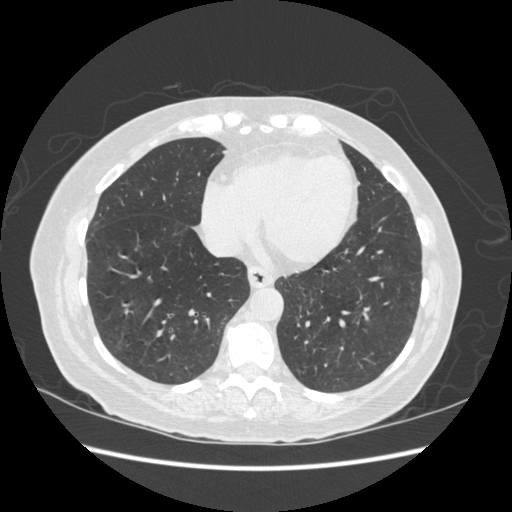
Axial chest CT slice 168 of 513 (counted from the lowest slice); tube voltage 120 kVp, convolution kernel STANDARD; slices 1.25 mm thick, image width 360 mm.
Pulmonary nodule at left=156, top=330, right=162, bottom=337 (box = the union of the readers' outlines on this slice), outlined by two of the four readers; median longest diameter on this slice 5.2 mm (readers' outlines 5.1–5.4 mm). Median ratings and the readers' spread, for the whole nodule: median texture 4.5/5 (readers ranged 4/5 to 5/5 (solid)); margin 4/5 from both readers; sphericity 3/5 (ovoid) at the median of two readers, spread 2/5 to 4/5; calcification absent from both readers; internal structure soft tissue from both readers; subtlety 2/5, both readers agreeing; median malignancy likelihood 1.5/5 (readers ranged 1–2). Scale key (1–5): texture non-solid→solid, margin indistinct→circumscribed, sphericity linear→round, subtlety extremely subtle→obvious, malignancy likelihood highly unlikely→highly suspicious of cancer. Box edges are in pixels from the top-left corner of the image.